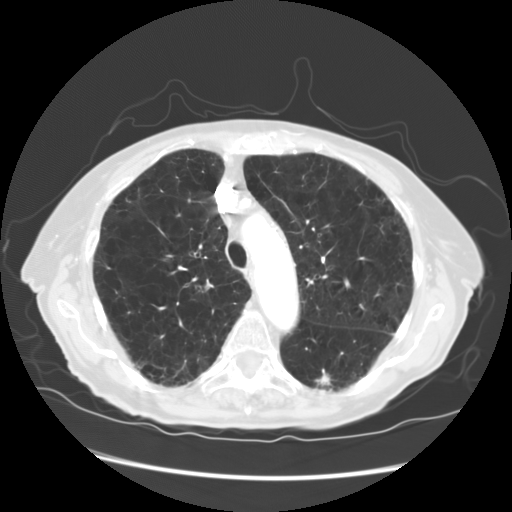
Slice 102/133 of a chest CT, counting up from the lowest; image width 360 mm, slice thickness 2.50 mm. Pulmonary nodule, outlined by all four readers. Box on this slice left=313, top=369, right=331, bottom=388, the union of the readers' outlines on this slice; the four outlines give a longest diameter on this slice between 10.1 and 14.5 mm. The readers' ratings, as ranges where they differ, for the whole nodule: texture from 4/5 to 5/5 (solid) across the four readers; margin from 2/5 to 4/5 across the four readers; sphericity from 2/5 to 5/5 (round) across the four readers; calcification absent, all four readers agreeing; internal structure soft tissue, all four readers agreeing; subtlety from 4/5 to 5/5 across the four readers; malignancy likelihood rated between 4 and 5 out of 5 by the four readers. Scale key (1–5): texture non-solid→solid, margin indistinct→circumscribed, sphericity linear→round, subtlety extremely subtle→obvious, malignancy likelihood highly unlikely→highly suspicious of cancer. Box edges are in pixels from the top-left corner of the image.
Acquired at 120 kVp and reconstructed with the STANDARD kernel.